One axial slice (139 of 558, counting up from the lowest) of a chest CT acquired at 120 kVp with the B30f kernel; the image is 332 mm wide and the slice is 0.75 mm thick.
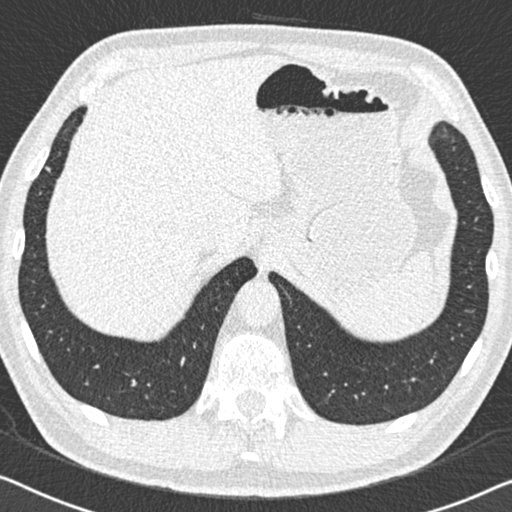
Pulmonary nodule outlined by two of the four readers; box left=45, top=166, right=51, bottom=173 (the union of the readers' outlines on this slice); median longest diameter on this slice 4.9 mm (readers' outlines 4.2–5.6 mm). Ratings, median across the readers with their spread, for the whole nodule: texture 4.5/5 at the median of two readers, spread 4/5 to 5/5 (solid); margin 4/5 from both readers; sphericity 2.5/5 at the median of two readers, spread 2/5 to 3/5 (ovoid); calcification absent, both readers agreeing; internal structure soft tissue, both readers agreeing; subtlety 3.5/5 at the median of two readers, spread 2–5; median malignancy likelihood 2.5/5 (readers ranged 2–3). Scale key (1–5): texture non-solid→solid, margin indistinct→circumscribed, sphericity linear→round, subtlety extremely subtle→obvious, malignancy likelihood highly unlikely→highly suspicious of cancer. Box edges are in pixels from the top-left corner of the image.